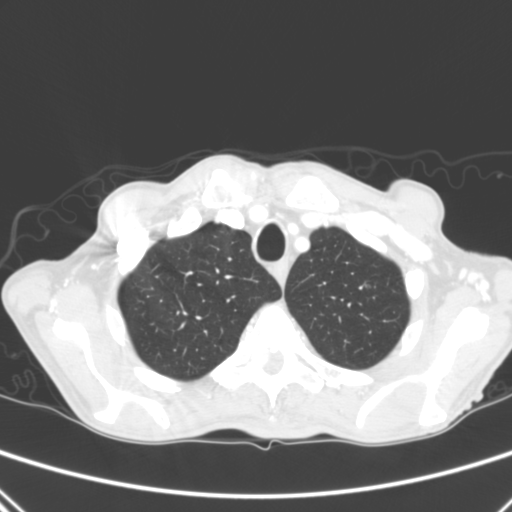
Slice 247/290 of a chest CT, counting up from the lowest; image width 327 mm, slice thickness 2.00 mm. Pulmonary nodule at left=365, top=285, right=371, bottom=289 (box = that reader's outline on this slice), outlined by one of the four readers; longest diameter on this slice 4.3 mm. Ratings by that reader, for the whole nodule: texture 5/5 (solid); margin 5/5 (circumscribed); sphericity 5/5 (round); calcification absent; internal structure soft tissue; subtlety 5/5; malignancy likelihood 3/5. Scale key (1–5): texture non-solid→solid, margin indistinct→circumscribed, sphericity linear→round, subtlety extremely subtle→obvious, malignancy likelihood highly unlikely→highly suspicious of cancer. Box edges are in pixels from the top-left corner of the image.
Tube voltage 120 kVp; convolution kernel B.